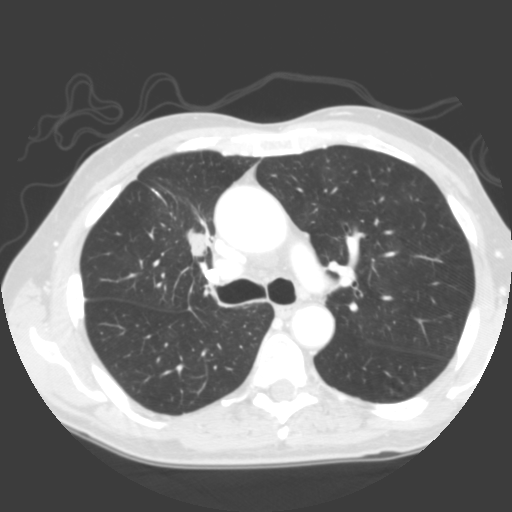
This is axial slice 215 of 335 (slice 1 is the lowest) of a chest CT; the image is 319 mm wide and the slice is 2.00 mm thick. No nodule 3 mm or larger was outlined here by any reader.
Tube voltage 120 kVp; convolution kernel B.